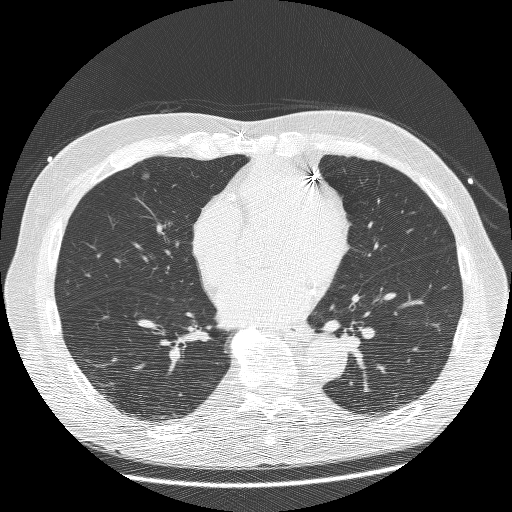
Chest CT, axial plane, 120 kVp, kernel BONE. Slice 106/260 from the bottom of the scan; thickness 1.25 mm; image width 360 mm.
Pulmonary nodule at left=142, top=174, right=150, bottom=179 (box = the union of the readers' outlines on this slice), outlined by all four readers, three of them on this slice; median longest diameter on this slice 5.7 mm (readers' outlines 3.6–6.0 mm). Ratings, median across the readers with their spread, for the whole nodule: texture 5/5 (solid) from all four readers; margin 4.5/5 at the median of four readers, spread 4/5 to 5/5 (circumscribed); sphericity 4/5 at the median of four readers, spread 3/5 (ovoid) to 5/5 (round); calcification absent from all four readers; internal structure soft tissue from all four readers; subtlety 5/5 at the median of four readers, spread 4–5; malignancy likelihood 2.5/5 at the median of four readers, spread 2–5. Scale key (1–5): texture non-solid→solid, margin indistinct→circumscribed, sphericity linear→round, subtlety extremely subtle→obvious, malignancy likelihood highly unlikely→highly suspicious of cancer. Box edges are in pixels from the top-left corner of the image.